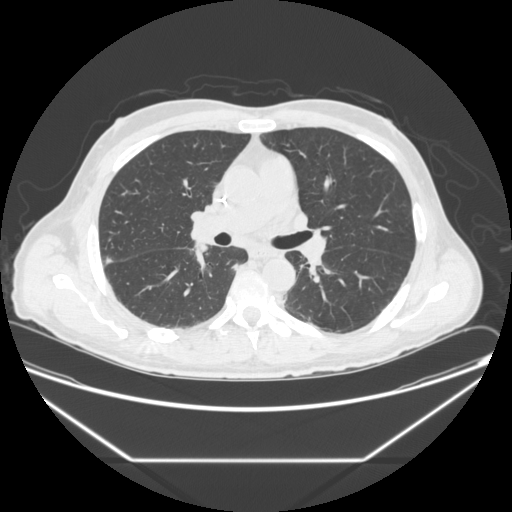
One axial slice (130 of 251, counting up from the lowest) of a chest CT acquired at 120 kVp with the STANDARD kernel; the image is 414 mm wide and the slice is 1.25 mm thick.
Pulmonary nodule, outlined by two of the four readers. Box on this slice left=105, top=257, right=113, bottom=265, the union of the readers' outlines on this slice; longest diameter on this slice 6.9 mm on average over the two outlines (6.2–7.6 mm). Ratings, by the readers' most common answer with dissent counted, for the whole nodule: texture split among the readers: 4/5 (one), 5/5 (solid) (one); margin split among the readers: 2/5 (one), 4/5 (one); sphericity 3/5 (ovoid) from both readers; calcification absent, both readers agreeing; internal structure soft tissue from both readers; subtlety split among the readers: 3/5 (one), 4/5 (one); malignancy likelihood 3/5 from both readers. Scale key (1–5): texture non-solid→solid, margin indistinct→circumscribed, sphericity linear→round, subtlety extremely subtle→obvious, malignancy likelihood highly unlikely→highly suspicious of cancer. Box edges are in pixels from the top-left corner of the image.